One axial slice (120 of 315, counting up from the lowest) of a chest CT acquired at 120 kVp with the B kernel; the image is 425 mm wide and the slice is 2.00 mm thick.
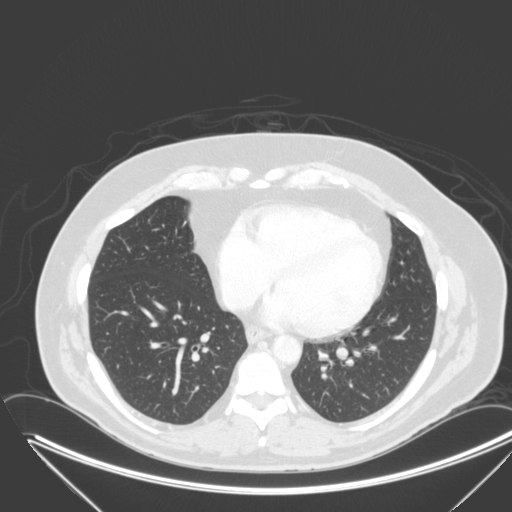
Pulmonary nodule outlined by all four readers; box left=335, top=346, right=349, bottom=361 (the union of the readers' outlines on this slice); longest diameter on this slice 11.6–13.4 mm across the four outlines. Ratings across the readers, for the whole nodule: texture from 4/5 to 5/5 (solid) across the four readers; margin from 4/5 to 5/5 (circumscribed) across the four readers; sphericity from 4/5 to 5/5 (round) across the four readers; calcification absent, all four readers agreeing; internal structure soft tissue, all four readers agreeing; subtlety rated between 3 and 5 out of 5 by the four readers; malignancy likelihood 3–5/5 (the readers disagree). Scale key (1–5): texture non-solid→solid, margin indistinct→circumscribed, sphericity linear→round, subtlety extremely subtle→obvious, malignancy likelihood highly unlikely→highly suspicious of cancer. Box edges are in pixels from the top-left corner of the image.